One axial slice (186 of 481, counting up from the lowest) of a chest CT acquired at 120 kVp with the STANDARD kernel; the image is 380 mm wide and the slice is 1.25 mm thick.
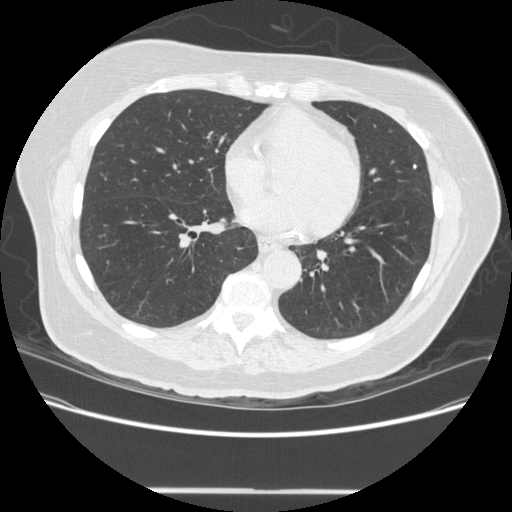
Pulmonary nodule at left=412, top=164, right=417, bottom=169 (box = the union of the readers' outlines on this slice), outlined by two of the four readers; longest diameter on this slice 4.4 mm on average over the two outlines (4.0–4.8 mm). Ratings, by the readers' most common answer with dissent counted, for the whole nodule: texture 5/5 (solid), both readers agreeing; margin split among the readers: 4/5 (one), 5/5 (circumscribed) (one); sphericity split among the readers: 4/5 (one), 5/5 (round) (one); calcification split among the readers: solid calcification (one), absent (one); internal structure soft tissue, both readers agreeing; subtlety split among the readers: 3/5 (one), 5/5 (one); malignancy likelihood split among the readers: 1/5 (one), 2/5 (one). Scale key (1–5): texture non-solid→solid, margin indistinct→circumscribed, sphericity linear→round, subtlety extremely subtle→obvious, malignancy likelihood highly unlikely→highly suspicious of cancer. Box edges are in pixels from the top-left corner of the image.